One axial slice (538 of 636, counting up from the lowest) of a chest CT acquired at 120 kVp with the B30f kernel; the image is 353 mm wide and the slice is 0.60 mm thick.
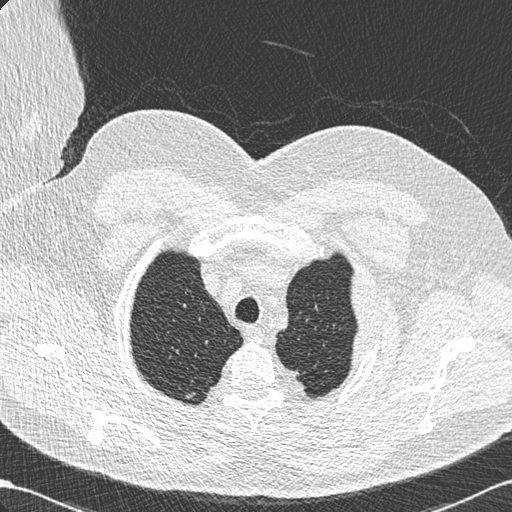
Pulmonary nodule at left=185, top=393, right=193, bottom=400 (box = that reader's outline on this slice), outlined by one of the four readers; longest diameter on this slice 5.7 mm. Ratings by that reader, for the whole nodule: texture 4/5; margin 5/5 (circumscribed); sphericity 3/5 (ovoid); calcification absent; internal structure soft tissue; subtlety 5/5; malignancy likelihood 3/5. Scale key (1–5): texture non-solid→solid, margin indistinct→circumscribed, sphericity linear→round, subtlety extremely subtle→obvious, malignancy likelihood highly unlikely→highly suspicious of cancer. Box edges are in pixels from the top-left corner of the image.